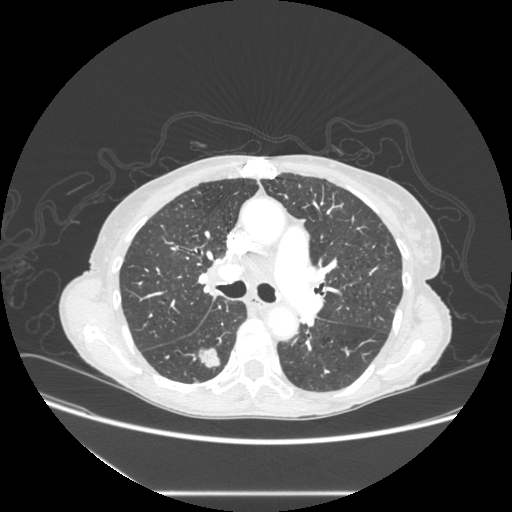
One axial slice (182 of 289, counting up from the lowest) of a chest CT acquired at 120 kVp with the STANDARD kernel; the image is 391 mm wide and the slice is 1.25 mm thick.
Pulmonary nodule outlined by all four readers; box left=198, top=347, right=220, bottom=369 (the union of the readers' outlines on this slice); longest diameter on this slice 19.3–19.7 mm across the four outlines. The readers' ratings, as ranges where they differ, for the whole nodule: texture from 4/5 to 5/5 (solid) across the four readers; margin 4/5, all four readers agreeing; sphericity from 3/5 (ovoid) to 5/5 (round) across the four readers; calcification absent, all four readers agreeing; internal structure soft tissue, all four readers agreeing; subtlety from 4/5 to 5/5 across the four readers; malignancy likelihood 3–5/5 (the readers disagree). Scale key (1–5): texture non-solid→solid, margin indistinct→circumscribed, sphericity linear→round, subtlety extremely subtle→obvious, malignancy likelihood highly unlikely→highly suspicious of cancer. Box edges are in pixels from the top-left corner of the image.